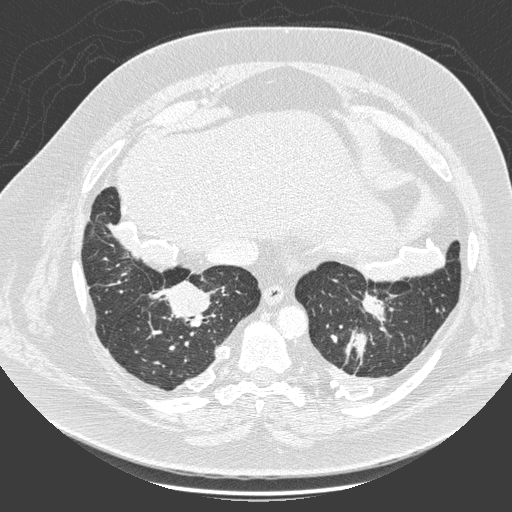
Axial slice 66 of 280 of a chest CT (slice 1 is the lowest), reconstructed with the D kernel at 140 kVp; 1.00 mm slice thickness and 410 mm image width.
Pulmonary nodule, outlined by one of the four readers. Box on this slice left=165, top=282, right=210, bottom=321, that reader's outline on this slice; longest diameter on this slice 37.3 mm. That reader's ratings, for the whole nodule: texture 5/5 (solid); margin 4/5; sphericity 5/5 (round); calcification non-central calcification; internal structure soft tissue; subtlety 5/5; malignancy likelihood 5/5. Scale key (1–5): texture non-solid→solid, margin indistinct→circumscribed, sphericity linear→round, subtlety extremely subtle→obvious, malignancy likelihood highly unlikely→highly suspicious of cancer. Box edges are in pixels from the top-left corner of the image.